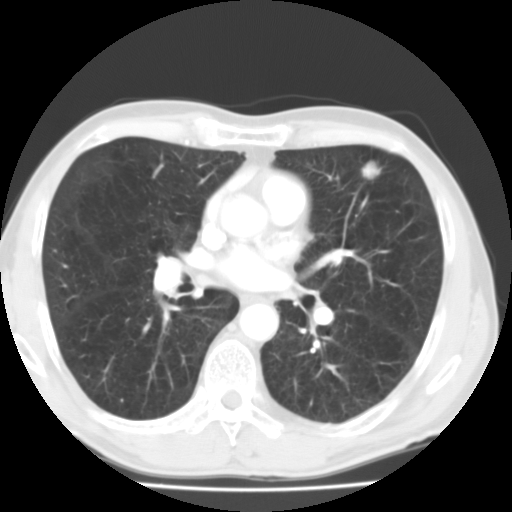
One axial slice (62 of 119, counting up from the lowest) of a chest CT acquired at 135 kVp with the FC01 kernel; the image is 328 mm wide and the slice is 3.00 mm thick.
Pulmonary nodule outlined by all four readers; box left=359, top=160, right=382, bottom=182 (the union of the readers' outlines on this slice); longest diameter on this slice 9.9–15.2 mm across the four outlines. Ratings across the readers, for the whole nodule: texture 5/5 (solid) from all four readers; margin from 4/5 to 5/5 (circumscribed) across the four readers; sphericity from 3/5 (ovoid) to 4/5 across the four readers; calcification: absent (three), central calcification (one); internal structure soft tissue from all four readers; subtlety 5/5 from all four readers; malignancy likelihood from 1/5 to 5/5 across the four readers. Scale key (1–5): texture non-solid→solid, margin indistinct→circumscribed, sphericity linear→round, subtlety extremely subtle→obvious, malignancy likelihood highly unlikely→highly suspicious of cancer. Box edges are in pixels from the top-left corner of the image.